Axial chest CT slice 197 of 474 (counted from the lowest slice); tube voltage 120 kVp, convolution kernel STANDARD; slices 1.25 mm thick, image width 370 mm.
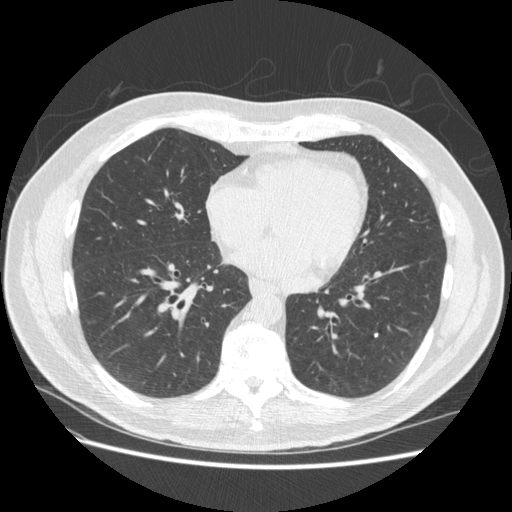
Pulmonary nodule, outlined by one of the four readers. Box on this slice left=374, top=333, right=378, bottom=337, that reader's outline on this slice; longest diameter on this slice 3.6 mm. That reader's ratings, for the whole nodule: texture 5/5 (solid); margin 5/5 (circumscribed); sphericity 5/5 (round); calcification solid calcification; internal structure soft tissue; subtlety 4/5; malignancy likelihood 1/5. Scale key (1–5): texture non-solid→solid, margin indistinct→circumscribed, sphericity linear→round, subtlety extremely subtle→obvious, malignancy likelihood highly unlikely→highly suspicious of cancer. Box edges are in pixels from the top-left corner of the image.